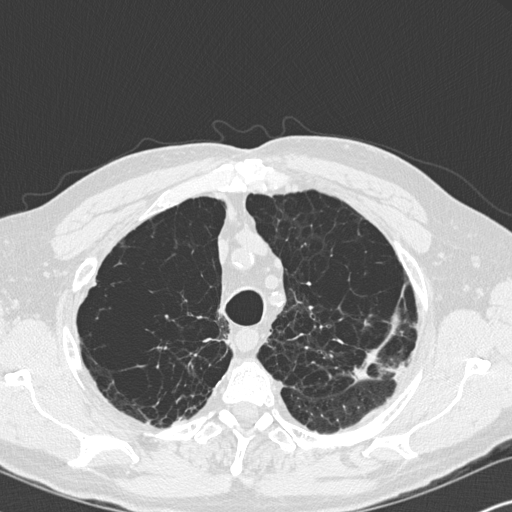
Axial chest CT slice 263 of 347 (counted from the lowest slice); 1.00 mm thick, image width 320 mm. Pulmonary nodule, outlined by one of the four readers. Box on this slice left=353, top=349, right=380, bottom=380, that reader's outline on this slice; longest diameter on this slice 23.3 mm. Ratings by that reader, for the whole nodule: texture 5/5 (solid); margin 4/5; sphericity 3/5 (ovoid); calcification absent; internal structure soft tissue; subtlety 5/5; malignancy likelihood 4/5. Scale key (1–5): texture non-solid→solid, margin indistinct→circumscribed, sphericity linear→round, subtlety extremely subtle→obvious, malignancy likelihood highly unlikely→highly suspicious of cancer. Box edges are in pixels from the top-left corner of the image.
Acquired at 120 kVp and reconstructed with the B45f kernel.